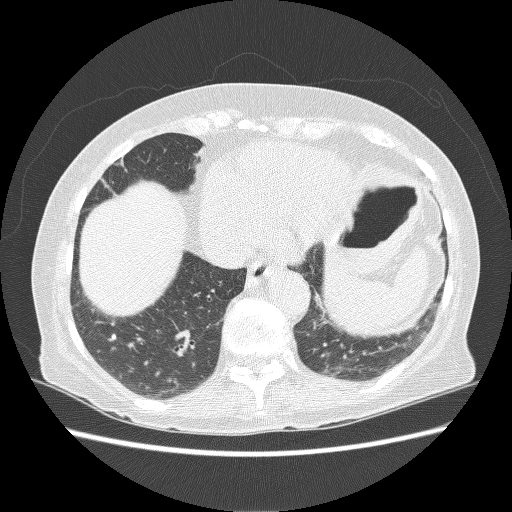
Axial slice 80 of 259 of a chest CT (slice 1 is the lowest), reconstructed with the BONE kernel at 120 kVp; 1.25 mm slice thickness and 360 mm image width.
Pulmonary nodule at left=111, top=334, right=117, bottom=340 (box = the union of the readers' outlines on this slice), outlined by all four readers; longest diameter on this slice 4.6 mm on average over the four outlines (4.1–5.1 mm). Ratings, by the readers' most common answer with dissent counted, for the whole nodule: texture 5/5 (solid) from all four readers; margin 5/5 (circumscribed) from all four readers; sphericity split among the readers: 4/5 (two), 5/5 (round) (two); calcification solid calcification, all four readers agreeing; internal structure soft tissue from all four readers; subtlety 5/5 by three of four readers; the rest gave 4/5 (one); malignancy likelihood 1/5, all four readers agreeing. Scale key (1–5): texture non-solid→solid, margin indistinct→circumscribed, sphericity linear→round, subtlety extremely subtle→obvious, malignancy likelihood highly unlikely→highly suspicious of cancer. Box edges are in pixels from the top-left corner of the image.